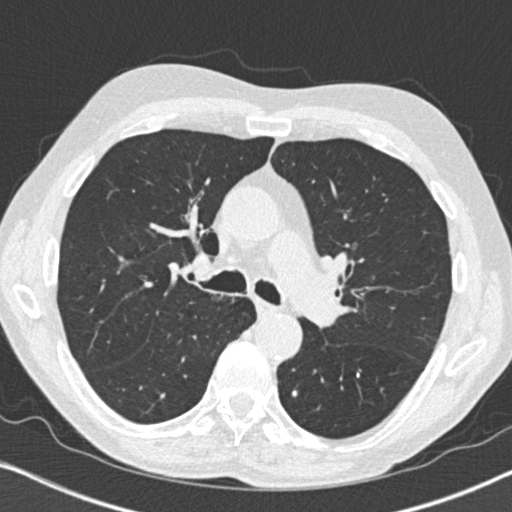
Axial chest CT slice 494 of 764 (counted from the lowest slice); tube voltage 120 kVp, convolution kernel B31f; slices 1.00 mm thick, image width 331 mm.
Two pulmonary nodules on this slice, listed from the image's left to its right. (1) Pulmonary nodule, outlined by all four readers. Box on this slice left=291, top=390, right=298, bottom=398, the union of the readers' outlines on this slice; the four outlines give a longest diameter on this slice between 2.7 and 5.8 mm. The readers' ratings, as ranges where they differ, for the whole nodule: texture 5/5 (solid) from all four readers; margin 5/5 (circumscribed), all four readers agreeing; sphericity from 4/5 to 5/5 (round) across the four readers; calcification solid calcification from all four readers; internal structure soft tissue from all four readers; subtlety 5/5, all four readers agreeing; malignancy likelihood 1/5, all four readers agreeing. (2) Pulmonary nodule outlined by two of the four readers; box left=356, top=372, right=360, bottom=378 (the union of the readers' outlines on this slice); the two outlines give a longest diameter on this slice between 2.9 and 4.3 mm. Ratings across the readers, for the whole nodule: texture 5/5 (solid), both readers agreeing; margin 5/5 (circumscribed), both readers agreeing; sphericity from 4/5 to 5/5 (round) across the two readers; calcification solid calcification, both readers agreeing; internal structure soft tissue from both readers; subtlety 5/5, both readers agreeing; malignancy likelihood 1/5, both readers agreeing. Scale key (1–5): texture non-solid→solid, margin indistinct→circumscribed, sphericity linear→round, subtlety extremely subtle→obvious, malignancy likelihood highly unlikely→highly suspicious of cancer. Box edges are in pixels from the top-left corner of the image.